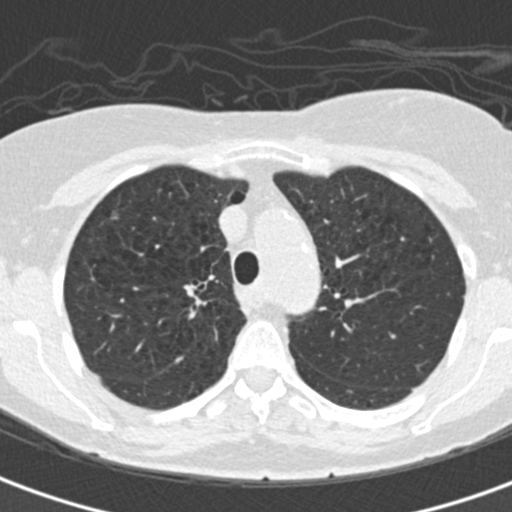
Axial chest CT slice 148 of 193 (counted from the lowest slice); 2.00 mm thick, image width 280 mm. Pulmonary nodule outlined by two of the four readers; box left=109, top=209, right=120, bottom=221 (the union of the readers' outlines on this slice); longest diameter on this slice 6.6 mm on average over the two outlines (5.5–7.8 mm). Ratings, by the readers' most common answer with dissent counted, for the whole nodule: texture 1/5 (non-solid), both readers agreeing; margin 2/5 from both readers; sphericity 5/5 (round), both readers agreeing; calcification absent, both readers agreeing; internal structure soft tissue from both readers; subtlety split among the readers: 1/5 (one), 2/5 (one); malignancy likelihood 2/5 from both readers. Scale key (1–5): texture non-solid→solid, margin indistinct→circumscribed, sphericity linear→round, subtlety extremely subtle→obvious, malignancy likelihood highly unlikely→highly suspicious of cancer. Box edges are in pixels from the top-left corner of the image.
Scan settings: 120 kVp, B30f reconstruction kernel.